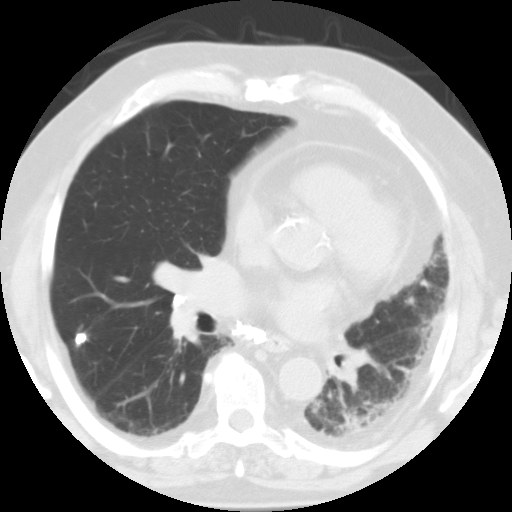
This is axial slice 61 of 113 (slice 1 is the lowest) of a chest CT; the image is 326 mm wide and the slice is 3.00 mm thick. Pulmonary nodule at left=74, top=332, right=88, bottom=346 (box = the union of the readers' outlines on this slice), outlined by three of the four readers; longest diameter on this slice 8.2–10.3 mm across the three outlines. Ratings across the readers, for the whole nodule: texture from 4/5 to 5/5 (solid) across the three readers; margin from 1/5 (indistinct) to 5/5 (circumscribed) across the three readers; sphericity from 3/5 (ovoid) to 4/5 across the three readers; calcification solid calcification from all three readers; internal structure soft tissue, all three readers agreeing; subtlety 4–5/5 (the readers disagree); malignancy likelihood 1/5 from all three readers. Scale key (1–5): texture non-solid→solid, margin indistinct→circumscribed, sphericity linear→round, subtlety extremely subtle→obvious, malignancy likelihood highly unlikely→highly suspicious of cancer. Box edges are in pixels from the top-left corner of the image.
Acquired at 135 kVp and reconstructed with the FC01 kernel.